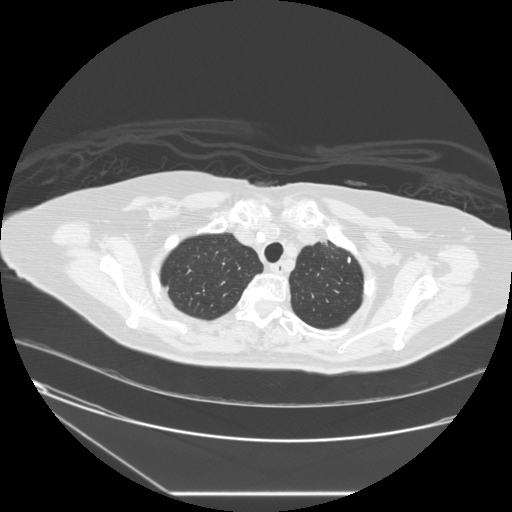
Axial chest CT slice 212 of 241 (counted from the lowest slice); 1.25 mm thick, image width 396 mm. Pulmonary nodule outlined by three of the four readers; box left=347, top=256, right=351, bottom=264 (the union of the readers' outlines on this slice); median longest diameter on this slice 4.9 mm (readers' outlines 4.9–6.4 mm). Median ratings and the readers' spread, for the whole nodule: texture 5/5 (solid) from all three readers; margin 5/5 (circumscribed) from all three readers; sphericity 3/5 (ovoid) at the median of three readers, spread 3/5 (ovoid) to 5/5 (round); calcification: solid calcification (two), central calcification (one); internal structure soft tissue from all three readers; median subtlety 5/5 (readers ranged 4–5); malignancy likelihood 1/5 from all three readers. Scale key (1–5): texture non-solid→solid, margin indistinct→circumscribed, sphericity linear→round, subtlety extremely subtle→obvious, malignancy likelihood highly unlikely→highly suspicious of cancer. Box edges are in pixels from the top-left corner of the image.
Scan settings: 120 kVp, STANDARD reconstruction kernel.